Axial chest CT slice 130 of 219 (counted from the lowest slice); tube voltage 120 kVp, convolution kernel B30f; slices 2.00 mm thick, image width 360 mm.
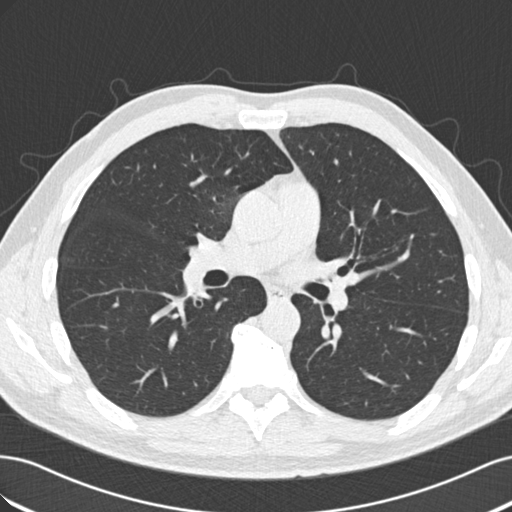
This slice carries no reader outline of a nodule 3 mm or larger.